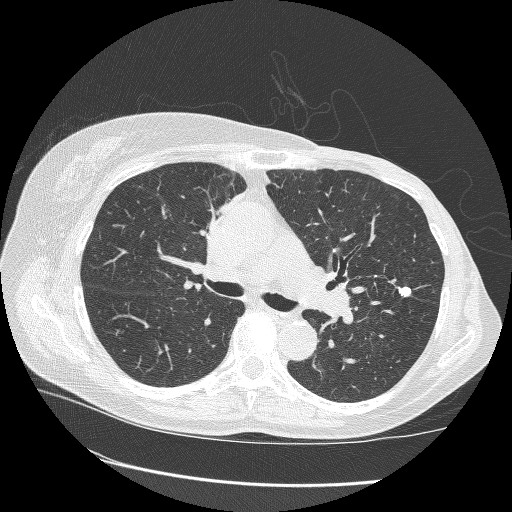
Axial chest CT slice 179 of 265 (counted from the lowest slice); 1.25 mm thick, image width 340 mm. Pulmonary nodule, outlined by all four readers. Box on this slice left=398, top=286, right=412, bottom=298, the union of the readers' outlines on this slice; longest diameter on this slice 9.3 mm on average over the four outlines (8.7–9.6 mm). Ratings, by the readers' most common answer with dissent counted, for the whole nodule: texture 5/5 (solid) from all four readers; most readers (three of four) put margin at 5/5 (circumscribed), others 4/5 (one); sphericity 3/5 (ovoid) by two of four readers; the rest gave 4/5 (one), 5/5 (round) (one); calcification solid calcification by three of four readers, absent (one); internal structure soft tissue from all four readers; subtlety split among the readers: 4/5 (two), 5/5 (two); most readers (three of four) put malignancy likelihood at 1/5, others 4/5 (one). Scale key (1–5): texture non-solid→solid, margin indistinct→circumscribed, sphericity linear→round, subtlety extremely subtle→obvious, malignancy likelihood highly unlikely→highly suspicious of cancer. Box edges are in pixels from the top-left corner of the image.
Acquired at 120 kVp and reconstructed with the BONE kernel.